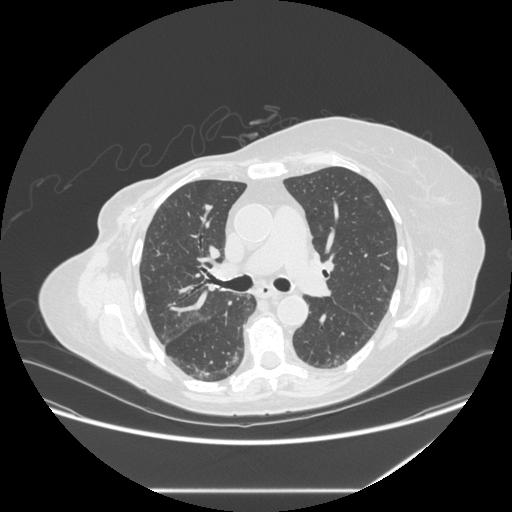
Axial chest CT slice 178 of 281 (counted from the lowest slice); 1.25 mm thick, image width 418 mm. Pulmonary nodule outlined by all four readers; box left=203, top=204, right=213, bottom=211 (the union of the readers' outlines on this slice); longest diameter on this slice 7.1 mm on average over the four outlines (5.0–8.2 mm). Ratings, by the readers' most common answer with dissent counted, for the whole nodule: texture 5/5 (solid) from all four readers; margin 5/5 (circumscribed) from all four readers; sphericity 5/5 (round) by three of four readers; the rest gave 4/5 (one); calcification absent, all four readers agreeing; internal structure soft tissue from all four readers; subtlety split among the readers: 3/5 (two), 4/5 (two); most readers (three of four) put malignancy likelihood at 3/5, others 2/5 (one). Scale key (1–5): texture non-solid→solid, margin indistinct→circumscribed, sphericity linear→round, subtlety extremely subtle→obvious, malignancy likelihood highly unlikely→highly suspicious of cancer. Box edges are in pixels from the top-left corner of the image.
Acquired at 120 kVp and reconstructed with the STANDARD kernel.